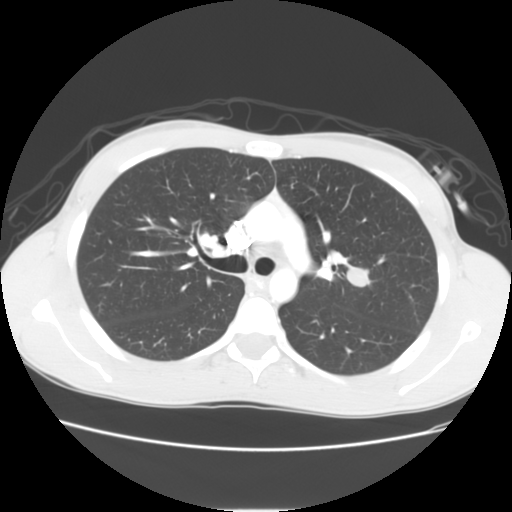
Chest CT, axial plane, 120 kVp, kernel STANDARD. Slice 75/114 from the bottom of the scan; thickness 2.50 mm; image width 340 mm.
Pulmonary nodule outlined by all four readers; box left=346, top=266, right=371, bottom=287 (the union of the readers' outlines on this slice); longest diameter on this slice 17.4 mm on average over the four outlines (16.1–18.9 mm). The readers' prevailing ratings and who disagreed, for the whole nodule: texture 5/5 (solid) by three of four readers; the rest gave 4/5 (one); margin split among the readers: 4/5 (two), 5/5 (circumscribed) (two); sphericity split among the readers: 3/5 (ovoid) (two), 5/5 (round) (two); calcification absent from all four readers; internal structure soft tissue from all four readers; subtlety 5/5 by three of four readers; the rest gave 3/5 (one); malignancy likelihood split among the readers: 2/5 (one), 3/5 (one), 4/5 (one), 5/5 (one). Scale key (1–5): texture non-solid→solid, margin indistinct→circumscribed, sphericity linear→round, subtlety extremely subtle→obvious, malignancy likelihood highly unlikely→highly suspicious of cancer. Box edges are in pixels from the top-left corner of the image.